One axial slice (119 of 147, counting up from the lowest) of a chest CT acquired at 120 kVp with the STANDARD kernel; the image is 400 mm wide and the slice is 2.50 mm thick.
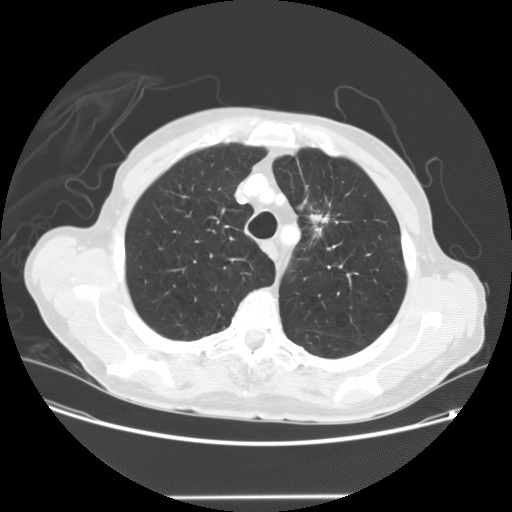
Pulmonary nodule outlined by all four readers; box left=303, top=206, right=330, bottom=244 (the union of the readers' outlines on this slice); the four outlines give a longest diameter on this slice between 19.2 and 29.8 mm. The readers' ratings, as ranges where they differ, for the whole nodule: texture from 3/5 (part-solid) to 5/5 (solid) across the four readers; margin from 2/5 to 5/5 (circumscribed) across the four readers; sphericity 3/5 (ovoid), all four readers agreeing; calcification absent, all four readers agreeing; internal structure soft tissue from all four readers; subtlety from 4/5 to 5/5 across the four readers; malignancy likelihood from 3/5 to 5/5 across the four readers. Scale key (1–5): texture non-solid→solid, margin indistinct→circumscribed, sphericity linear→round, subtlety extremely subtle→obvious, malignancy likelihood highly unlikely→highly suspicious of cancer. Box edges are in pixels from the top-left corner of the image.